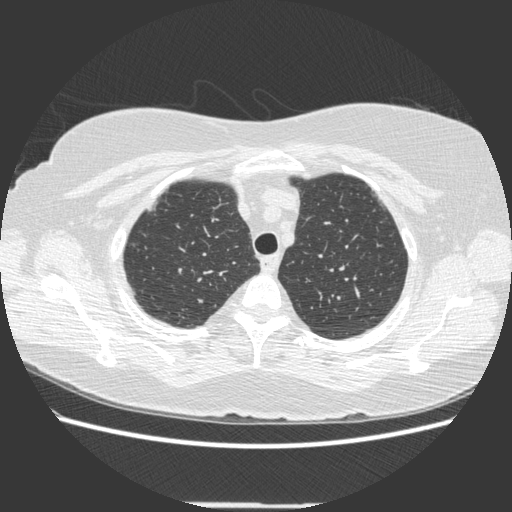
Axial slice 372 of 452 of a chest CT (slice 1 is the lowest), reconstructed with the STANDARD kernel at 120 kVp; 1.25 mm slice thickness and 360 mm image width.
Pulmonary nodule, outlined by two of the four readers. Box on this slice left=131, top=243, right=135, bottom=246, the union of the readers' outlines on this slice; median longest diameter on this slice 3.1 mm (readers' outlines 3.0–3.1 mm). Ratings, median across the readers with their spread, for the whole nodule: texture 4/5 at the median of two readers, spread 3/5 (part-solid) to 5/5 (solid); margin 4/5 at the median of two readers, spread 3/5 to 5/5 (circumscribed); sphericity 4/5 from both readers; calcification absent, both readers agreeing; internal structure soft tissue, both readers agreeing; subtlety 3/5 at the median of two readers, spread 2–4; median malignancy likelihood 2.5/5 (readers ranged 2–3). Scale key (1–5): texture non-solid→solid, margin indistinct→circumscribed, sphericity linear→round, subtlety extremely subtle→obvious, malignancy likelihood highly unlikely→highly suspicious of cancer. Box edges are in pixels from the top-left corner of the image.